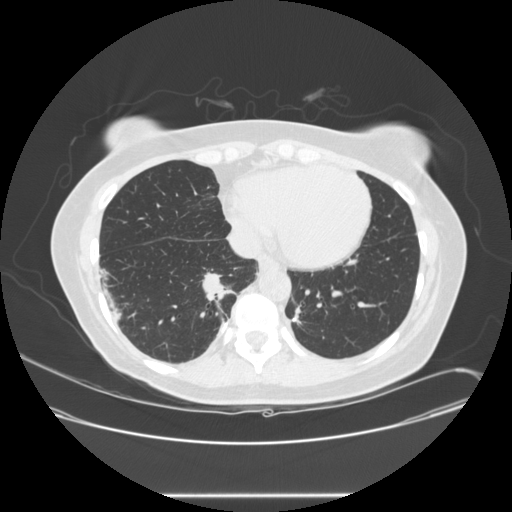
Chest CT, axial plane, 120 kVp, kernel STANDARD. Slice 104/257 from the bottom of the scan; thickness 1.25 mm; image width 400 mm.
Pulmonary nodule outlined by all four readers; box left=201, top=271, right=237, bottom=302 (the union of the readers' outlines on this slice); median longest diameter on this slice 20.9 mm (readers' outlines 15.7–31.9 mm). Ratings, median across the readers with their spread, for the whole nodule: texture 5/5 (solid), all four readers agreeing; margin 4.5/5 at the median of four readers, spread 1/5 (indistinct) to 5/5 (circumscribed); median sphericity 3.5/5 (readers ranged 3/5 (ovoid) to 4/5); calcification absent, all four readers agreeing; internal structure soft tissue, all four readers agreeing; subtlety 5/5 from all four readers; malignancy likelihood 5/5, all four readers agreeing. Scale key (1–5): texture non-solid→solid, margin indistinct→circumscribed, sphericity linear→round, subtlety extremely subtle→obvious, malignancy likelihood highly unlikely→highly suspicious of cancer. Box edges are in pixels from the top-left corner of the image.